Axial slice 38 of 135 of a chest CT (slice 1 is the lowest), reconstructed with the LUNG kernel at 120 kVp; 2.50 mm slice thickness and 400 mm image width.
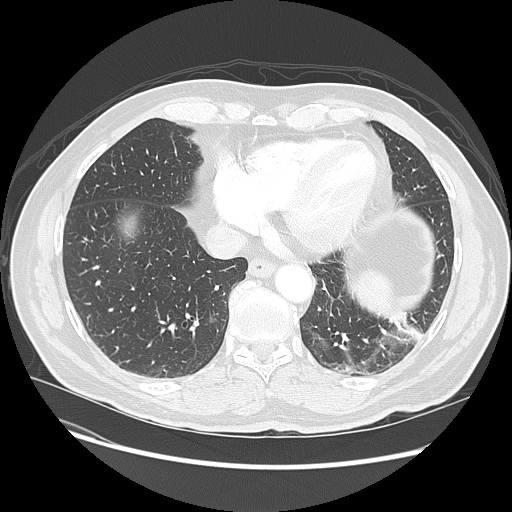
Pulmonary nodule, outlined by all four readers, two of them on this slice. Box on this slice left=208, top=316, right=217, bottom=324, the union of the readers' outlines on this slice; median longest diameter on this slice 7.2 mm (readers' outlines 6.7–7.7 mm). Ratings, median across the readers with their spread, for the whole nodule: texture 5/5 (solid) from all four readers; margin 4.5/5 at the median of four readers, spread 4/5 to 5/5 (circumscribed); median sphericity 3.5/5 (readers ranged 3/5 (ovoid) to 4/5); calcification absent, all four readers agreeing; internal structure soft tissue from all four readers; median subtlety 5/5 (readers ranged 4–5); malignancy likelihood 4/5 at the median of four readers, spread 2–5. Scale key (1–5): texture non-solid→solid, margin indistinct→circumscribed, sphericity linear→round, subtlety extremely subtle→obvious, malignancy likelihood highly unlikely→highly suspicious of cancer. Box edges are in pixels from the top-left corner of the image.